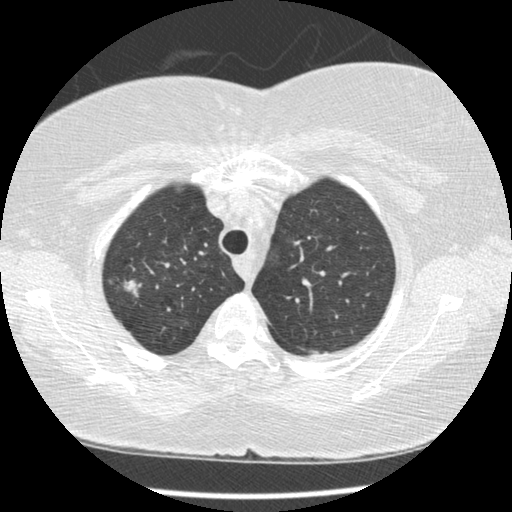
One axial slice (296 of 375, counting up from the lowest) of a chest CT acquired at 120 kVp with the STANDARD kernel; the image is 320 mm wide and the slice is 1.25 mm thick.
Pulmonary nodule, outlined by all four readers. Box on this slice left=122, top=277, right=138, bottom=298, the union of the readers' outlines on this slice; longest diameter on this slice 10.9–15.1 mm across the four outlines. Ratings across the readers, for the whole nodule: texture from 4/5 to 5/5 (solid) across the four readers; margin from 3/5 to 5/5 (circumscribed) across the four readers; sphericity from 2/5 to 5/5 (round) across the four readers; calcification absent, all four readers agreeing; internal structure soft tissue from all four readers; subtlety 5/5, all four readers agreeing; malignancy likelihood from 3/5 to 5/5 across the four readers. Scale key (1–5): texture non-solid→solid, margin indistinct→circumscribed, sphericity linear→round, subtlety extremely subtle→obvious, malignancy likelihood highly unlikely→highly suspicious of cancer. Box edges are in pixels from the top-left corner of the image.